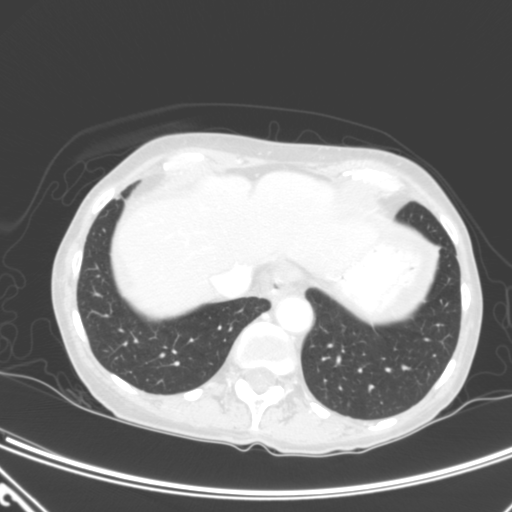
Axial chest CT slice 74 of 320 (counted from the lowest slice); tube voltage 120 kVp, convolution kernel B; slices 2.00 mm thick, image width 339 mm.
Pulmonary nodule at left=114, top=195, right=122, bottom=200 (box = that reader's outline on this slice), outlined by one of the four readers; longest diameter on this slice 5.7 mm. That reader's ratings, for the whole nodule: texture 5/5 (solid); margin 4/5; sphericity 2/5; calcification absent; internal structure soft tissue; subtlety 2/5; malignancy likelihood 1/5. Scale key (1–5): texture non-solid→solid, margin indistinct→circumscribed, sphericity linear→round, subtlety extremely subtle→obvious, malignancy likelihood highly unlikely→highly suspicious of cancer. Box edges are in pixels from the top-left corner of the image.